Axial slice 141 of 236 of a chest CT (slice 1 is the lowest), reconstructed with the BONE kernel at 120 kVp; 1.25 mm slice thickness and 360 mm image width.
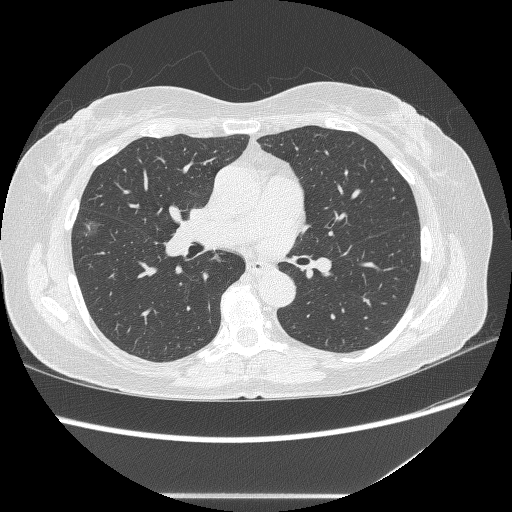
Pulmonary nodule at left=78, top=218, right=106, bottom=239 (box = the union of the readers' outlines on this slice), outlined by all four readers; longest diameter on this slice 11.6–20.9 mm across the four outlines. The readers' ratings, as ranges where they differ, for the whole nodule: texture 1/5 (non-solid) from all four readers; margin from 1/5 (indistinct) to 4/5 across the four readers; sphericity from 4/5 to 5/5 (round) across the four readers; calcification absent, all four readers agreeing; internal structure soft tissue, all four readers agreeing; subtlety from 3/5 to 5/5 across the four readers; malignancy likelihood 3–4/5 (the readers disagree). Scale key (1–5): texture non-solid→solid, margin indistinct→circumscribed, sphericity linear→round, subtlety extremely subtle→obvious, malignancy likelihood highly unlikely→highly suspicious of cancer. Box edges are in pixels from the top-left corner of the image.